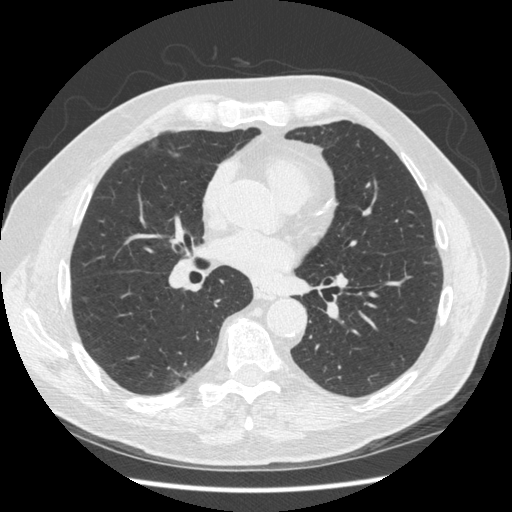
This is axial slice 217 of 477 (slice 1 is the lowest) of a chest CT; the image is 360 mm wide and the slice is 1.25 mm thick. Pulmonary nodule outlined by three of the four readers, one of them on this slice; box left=152, top=143, right=158, bottom=149 (the one reader's outline on this slice); longest diameter on this slice 5.1 mm. Ratings across the readers, for the whole nodule: texture 5/5 (solid) from all three readers; margin from 3/5 to 5/5 (circumscribed) across the three readers; sphericity from 3/5 (ovoid) to 5/5 (round) across the three readers; calcification absent from all three readers; internal structure soft tissue from all three readers; subtlety from 3/5 to 5/5 across the three readers; malignancy likelihood 2–3/5 (the readers disagree). Scale key (1–5): texture non-solid→solid, margin indistinct→circumscribed, sphericity linear→round, subtlety extremely subtle→obvious, malignancy likelihood highly unlikely→highly suspicious of cancer. Box edges are in pixels from the top-left corner of the image.
Scan settings: 120 kVp, STANDARD reconstruction kernel.